One axial slice (139 of 535, counting up from the lowest) of a chest CT acquired at 120 kVp with the STANDARD kernel; the image is 340 mm wide and the slice is 1.25 mm thick.
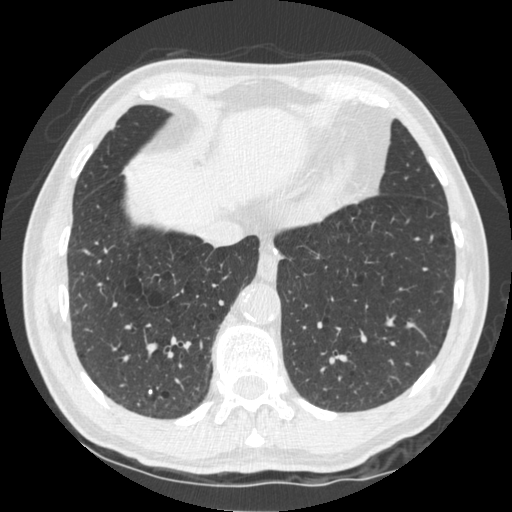
Pulmonary nodule at left=148, top=389, right=153, bottom=395 (box = the union of the readers' outlines on this slice), outlined by two of the four readers; the two outlines give a longest diameter on this slice of 4.5 mm. The readers' ratings, as ranges where they differ, for the whole nodule: texture 5/5 (solid), both readers agreeing; margin 5/5 (circumscribed), both readers agreeing; sphericity 5/5 (round) from both readers; calcification solid calcification, both readers agreeing; internal structure soft tissue, both readers agreeing; subtlety from 4/5 to 5/5 across the two readers; malignancy likelihood 1/5 from both readers. Scale key (1–5): texture non-solid→solid, margin indistinct→circumscribed, sphericity linear→round, subtlety extremely subtle→obvious, malignancy likelihood highly unlikely→highly suspicious of cancer. Box edges are in pixels from the top-left corner of the image.